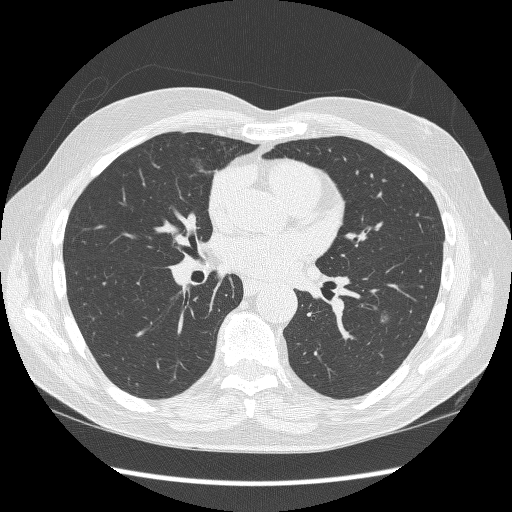
One axial slice (171 of 298, counting up from the lowest) of a chest CT acquired at 120 kVp with the BONE kernel; the image is 368 mm wide and the slice is 1.25 mm thick.
Pulmonary nodule, outlined by two of the four readers. Box on this slice left=379, top=312, right=390, bottom=323, the union of the readers' outlines on this slice; longest diameter on this slice 9.2–9.4 mm across the two outlines. Ratings across the readers, for the whole nodule: texture 1/5 (non-solid), both readers agreeing; margin from 1/5 (indistinct) to 4/5 across the two readers; sphericity 3/5 (ovoid) from both readers; calcification absent from both readers; internal structure soft tissue, both readers agreeing; subtlety 3/5 from both readers; malignancy likelihood 3/5 from both readers. Scale key (1–5): texture non-solid→solid, margin indistinct→circumscribed, sphericity linear→round, subtlety extremely subtle→obvious, malignancy likelihood highly unlikely→highly suspicious of cancer. Box edges are in pixels from the top-left corner of the image.